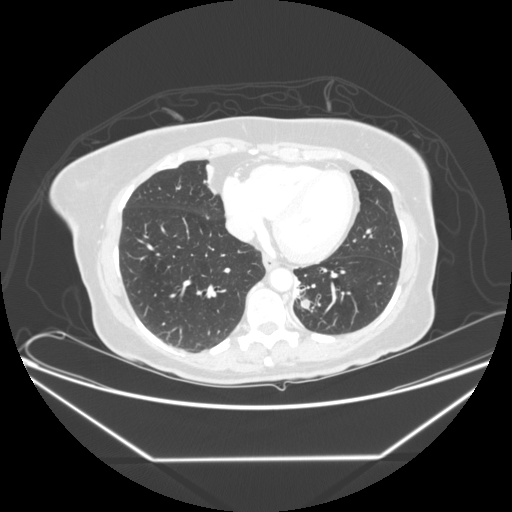
Axial chest CT slice 80 of 245 (counted from the lowest slice); 1.25 mm thick, image width 423 mm. Pulmonary nodule, outlined by all four readers. Box on this slice left=300, top=299, right=311, bottom=311, the union of the readers' outlines on this slice; longest diameter on this slice 9.6–10.6 mm across the four outlines. Ratings across the readers, for the whole nodule: texture 5/5 (solid) from all four readers; margin from 4/5 to 5/5 (circumscribed) across the four readers; sphericity from 3/5 (ovoid) to 5/5 (round) across the four readers; calcification absent, all four readers agreeing; internal structure soft tissue, all four readers agreeing; subtlety rated between 2 and 5 out of 5 by the four readers; malignancy likelihood 3–4/5 (the readers disagree). Scale key (1–5): texture non-solid→solid, margin indistinct→circumscribed, sphericity linear→round, subtlety extremely subtle→obvious, malignancy likelihood highly unlikely→highly suspicious of cancer. Box edges are in pixels from the top-left corner of the image.
Acquired at 120 kVp and reconstructed with the STANDARD kernel.